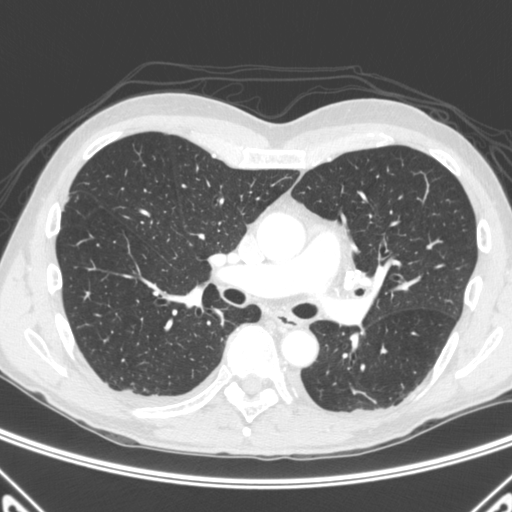
Axial slice 245 of 445 of a chest CT (slice 1 is the lowest), reconstructed with the C kernel at 120 kVp; 1.50 mm slice thickness and 346 mm image width.
Pulmonary nodule, outlined by all four readers. Box on this slice left=180, top=184, right=186, bottom=188, the union of the readers' outlines on this slice; median longest diameter on this slice 3.4 mm (readers' outlines 1.9–4.3 mm). Ratings, median across the readers with their spread, for the whole nodule: texture 5/5 (solid), all four readers agreeing; margin 5/5 (circumscribed) from all four readers; median sphericity 5/5 (round) (readers ranged 4/5 to 5/5 (round)); calcification: solid calcification (three), central calcification (one); internal structure soft tissue from all four readers; median subtlety 5/5 (readers ranged 4–5); malignancy likelihood 1/5, all four readers agreeing. Scale key (1–5): texture non-solid→solid, margin indistinct→circumscribed, sphericity linear→round, subtlety extremely subtle→obvious, malignancy likelihood highly unlikely→highly suspicious of cancer. Box edges are in pixels from the top-left corner of the image.